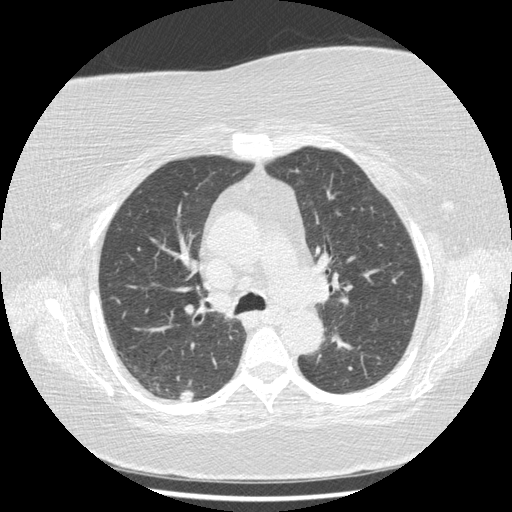
One axial slice (293 of 417, counting up from the lowest) of a chest CT acquired at 120 kVp with the STANDARD kernel; the image is 360 mm wide and the slice is 1.25 mm thick.
Pulmonary nodule outlined by all four readers; box left=179, top=390, right=194, bottom=402 (the union of the readers' outlines on this slice); median longest diameter on this slice 10.4 mm (readers' outlines 8.6–11.1 mm). Ratings, median across the readers with their spread, for the whole nodule: texture 5/5 (solid) from all four readers; median margin 5/5 (circumscribed) (readers ranged 4/5 to 5/5 (circumscribed)); median sphericity 4.5/5 (readers ranged 3/5 (ovoid) to 5/5 (round)); calcification absent, all four readers agreeing; internal structure soft tissue, all four readers agreeing; median subtlety 4.5/5 (readers ranged 3–5); malignancy likelihood 3.5/5 at the median of four readers, spread 2–4. Scale key (1–5): texture non-solid→solid, margin indistinct→circumscribed, sphericity linear→round, subtlety extremely subtle→obvious, malignancy likelihood highly unlikely→highly suspicious of cancer. Box edges are in pixels from the top-left corner of the image.